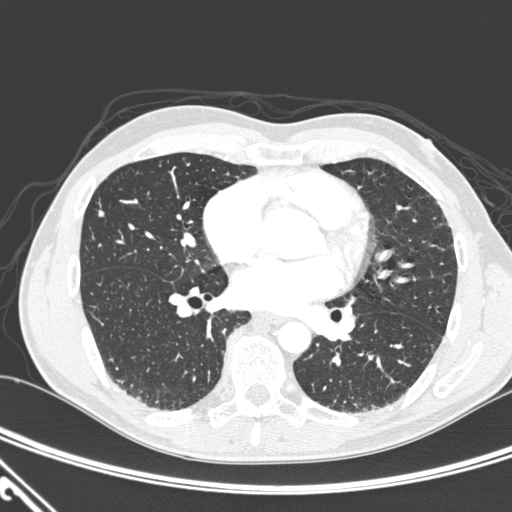
Chest CT, axial plane, 120 kVp, kernel D. Slice 133/276 from the bottom of the scan; thickness 1.00 mm; image width 327 mm.
Pulmonary nodule outlined by all four readers; box left=97, top=210, right=106, bottom=217 (the union of the readers' outlines on this slice); median longest diameter on this slice 5.2 mm (readers' outlines 4.1–6.6 mm). Median ratings and the readers' spread, for the whole nodule: texture 5/5 (solid) at the median of four readers, spread 4/5 to 5/5 (solid); margin 4.5/5 at the median of four readers, spread 3/5 to 5/5 (circumscribed); sphericity 4/5 at the median of four readers, spread 4/5 to 5/5 (round); calcification: absent (three), solid calcification (one); internal structure soft tissue from all four readers; median subtlety 4.5/5 (readers ranged 3–5); malignancy likelihood 2/5 at the median of four readers, spread 1–3. Scale key (1–5): texture non-solid→solid, margin indistinct→circumscribed, sphericity linear→round, subtlety extremely subtle→obvious, malignancy likelihood highly unlikely→highly suspicious of cancer. Box edges are in pixels from the top-left corner of the image.